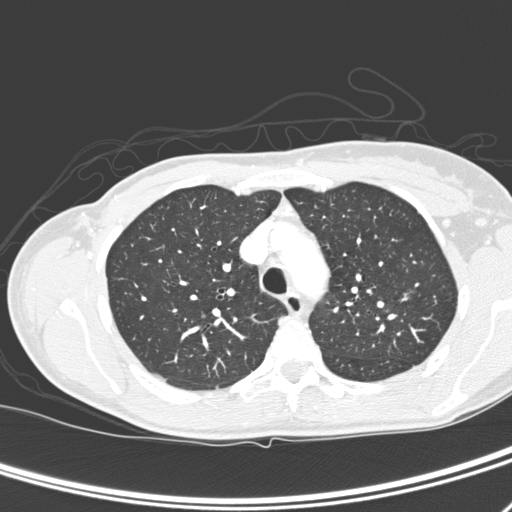
This is axial slice 222 of 290 (slice 1 is the lowest) of a chest CT; the image is 313 mm wide and the slice is 1.00 mm thick. Pulmonary nodule at left=200, top=313, right=206, bottom=318 (box = the union of the readers' outlines on this slice), outlined by all four readers, three of them on this slice; longest diameter on this slice 2.9 mm on average over the three outlines (1.7–3.9 mm). Ratings, by the readers' most common answer with dissent counted, for the whole nodule: texture 5/5 (solid), all four readers agreeing; margin 5/5 (circumscribed), all four readers agreeing; sphericity 5/5 (round) from all four readers; calcification absent from all four readers; internal structure soft tissue from all four readers; subtlety 3/5 by two of four readers; the rest gave 2/5 (one), 5/5 (one); malignancy likelihood split among the readers: 1/5 (one), 2/5 (one), 3/5 (one), 4/5 (one). Scale key (1–5): texture non-solid→solid, margin indistinct→circumscribed, sphericity linear→round, subtlety extremely subtle→obvious, malignancy likelihood highly unlikely→highly suspicious of cancer. Box edges are in pixels from the top-left corner of the image.
Tube voltage 120 kVp; convolution kernel D.